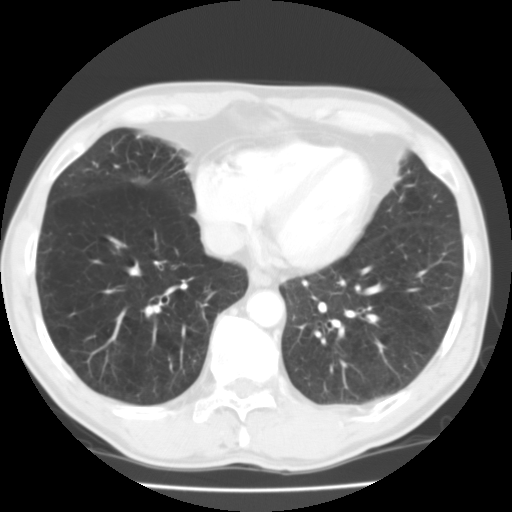
One axial slice (41 of 119, counting up from the lowest) of a chest CT acquired at 135 kVp with the FC01 kernel; the image is 328 mm wide and the slice is 3.00 mm thick.
Pulmonary nodule outlined by all four readers, two of them on this slice; box left=131, top=176, right=146, bottom=187 (the union of the readers' outlines on this slice); median longest diameter on this slice 8.3 mm (readers' outlines 7.9–8.7 mm). Median ratings and the readers' spread, for the whole nodule: texture 5/5 (solid), all four readers agreeing; median margin 4.5/5 (readers ranged 4/5 to 5/5 (circumscribed)); sphericity 4.5/5 at the median of four readers, spread 3/5 (ovoid) to 5/5 (round); calcification: absent (three), central calcification (one); internal structure soft tissue, all four readers agreeing; subtlety 5/5 at the median of four readers, spread 4–5; malignancy likelihood 3.5/5 at the median of four readers, spread 1–4. Scale key (1–5): texture non-solid→solid, margin indistinct→circumscribed, sphericity linear→round, subtlety extremely subtle→obvious, malignancy likelihood highly unlikely→highly suspicious of cancer. Box edges are in pixels from the top-left corner of the image.